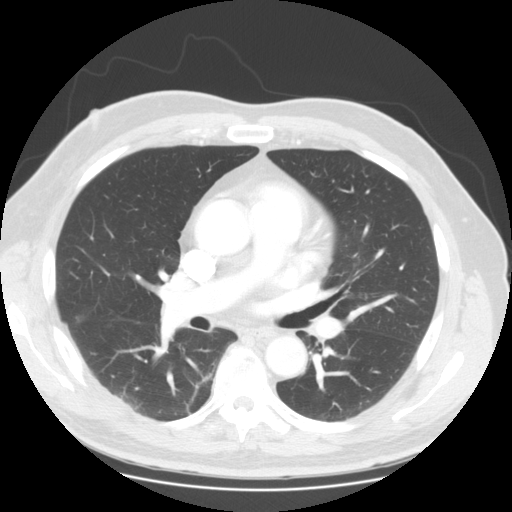
This is axial slice 89 of 145 (slice 1 is the lowest) of a chest CT; the image is 400 mm wide and the slice is 2.50 mm thick. The readers outlined no nodule of 3 mm or more on this slice.
Tube voltage 120 kVp; convolution kernel STANDARD.